Chest CT, axial plane, 120 kVp, kernel B30f. Slice 180/506 from the bottom of the scan; thickness 0.75 mm; image width 358 mm.
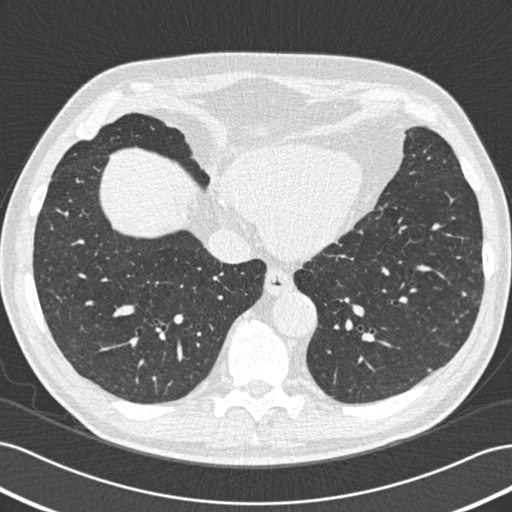
Pulmonary nodule at left=462, top=291, right=467, bottom=297 (box = the union of the readers' outlines on this slice), outlined by all four readers; longest diameter on this slice 4.0 mm on average over the four outlines (3.5–4.5 mm). Ratings, by the readers' most common answer with dissent counted, for the whole nodule: texture 5/5 (solid) from all four readers; margin 5/5 (circumscribed) by two of four readers; the rest gave 3/5 (one), 4/5 (one); sphericity 3/5 (ovoid) by three of four readers; the rest gave 5/5 (round) (one); calcification absent from all four readers; internal structure soft tissue from all four readers; subtlety split among the readers: 2/5 (two), 3/5 (two); malignancy likelihood 3/5 by two of four readers; the rest gave 1/5 (one), 2/5 (one). Scale key (1–5): texture non-solid→solid, margin indistinct→circumscribed, sphericity linear→round, subtlety extremely subtle→obvious, malignancy likelihood highly unlikely→highly suspicious of cancer. Box edges are in pixels from the top-left corner of the image.